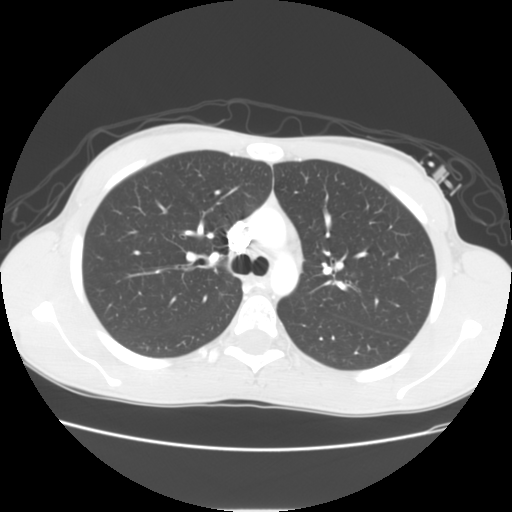
Axial slice 78 of 114 of a chest CT (slice 1 is the lowest), reconstructed with the STANDARD kernel at 120 kVp; 2.50 mm slice thickness and 340 mm image width.
Pulmonary nodule at left=351, top=271, right=355, bottom=278 (box = the one reader's outline on this slice), outlined by all four readers, one of them on this slice; longest diameter on this slice 4.8 mm. Ratings across the readers, for the whole nodule: texture from 4/5 to 5/5 (solid) across the four readers; margin from 4/5 to 5/5 (circumscribed) across the four readers; sphericity from 3/5 (ovoid) to 5/5 (round) across the four readers; calcification absent from all four readers; internal structure soft tissue, all four readers agreeing; subtlety rated between 3 and 5 out of 5 by the four readers; malignancy likelihood from 2/5 to 5/5 across the four readers. Scale key (1–5): texture non-solid→solid, margin indistinct→circumscribed, sphericity linear→round, subtlety extremely subtle→obvious, malignancy likelihood highly unlikely→highly suspicious of cancer. Box edges are in pixels from the top-left corner of the image.